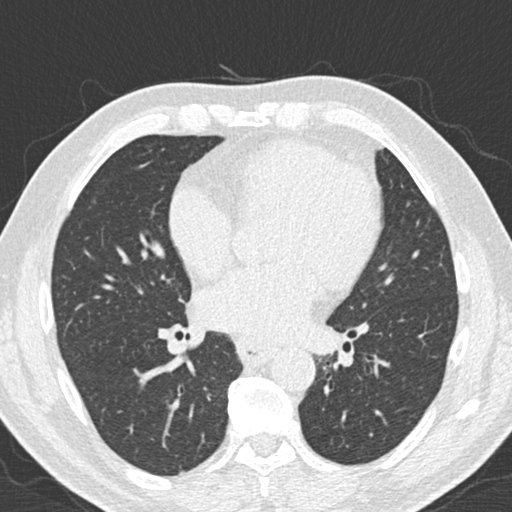
This is axial slice 97 of 197 (slice 1 is the lowest) of a chest CT; the image is 320 mm wide and the slice is 2.00 mm thick. None of the four readers outlined a nodule of 3 mm or more on this slice.
Scan settings: 120 kVp, B30f reconstruction kernel.